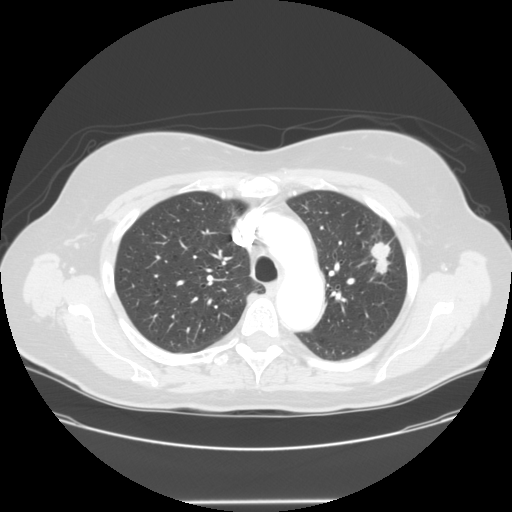
Slice 102/138 of a chest CT, counting up from the lowest; image width 400 mm, slice thickness 2.50 mm. Pulmonary nodule, outlined by all four readers. Box on this slice left=370, top=241, right=392, bottom=275, the union of the readers' outlines on this slice; median longest diameter on this slice 26.1 mm (readers' outlines 25.0–26.8 mm). Ratings, median across the readers with their spread, for the whole nodule: texture 5/5 (solid) at the median of four readers, spread 4/5 to 5/5 (solid); margin 3.5/5 at the median of four readers, spread 3/5 to 4/5; sphericity 3/5 (ovoid) at the median of four readers, spread 3/5 (ovoid) to 5/5 (round); calcification absent from all four readers; internal structure soft tissue, all four readers agreeing; subtlety 5/5, all four readers agreeing; malignancy likelihood 5/5 at the median of four readers, spread 4–5. Scale key (1–5): texture non-solid→solid, margin indistinct→circumscribed, sphericity linear→round, subtlety extremely subtle→obvious, malignancy likelihood highly unlikely→highly suspicious of cancer. Box edges are in pixels from the top-left corner of the image.
Tube voltage 120 kVp; convolution kernel STANDARD.